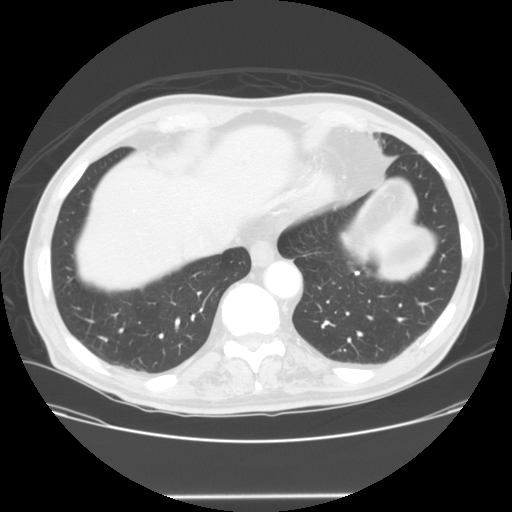
One axial slice (35 of 128, counting up from the lowest) of a chest CT acquired at 120 kVp with the STANDARD kernel; the image is 380 mm wide and the slice is 2.50 mm thick.
Pulmonary nodule outlined by two of the four readers; box left=355, top=271, right=360, bottom=276 (the union of the readers' outlines on this slice); longest diameter on this slice 3.7 mm on average over the two outlines (2.7–4.8 mm). The readers' prevailing ratings and who disagreed, for the whole nodule: texture 5/5 (solid) from both readers; margin 5/5 (circumscribed), both readers agreeing; sphericity split among the readers: 2/5 (one), 5/5 (round) (one); calcification solid calcification from both readers; internal structure soft tissue, both readers agreeing; subtlety 5/5 from both readers; malignancy likelihood 1/5 from both readers. Scale key (1–5): texture non-solid→solid, margin indistinct→circumscribed, sphericity linear→round, subtlety extremely subtle→obvious, malignancy likelihood highly unlikely→highly suspicious of cancer. Box edges are in pixels from the top-left corner of the image.